One axial slice (157 of 177, counting up from the lowest) of a chest CT acquired at 120 kVp with the B30f kernel; the image is 329 mm wide and the slice is 2.00 mm thick.
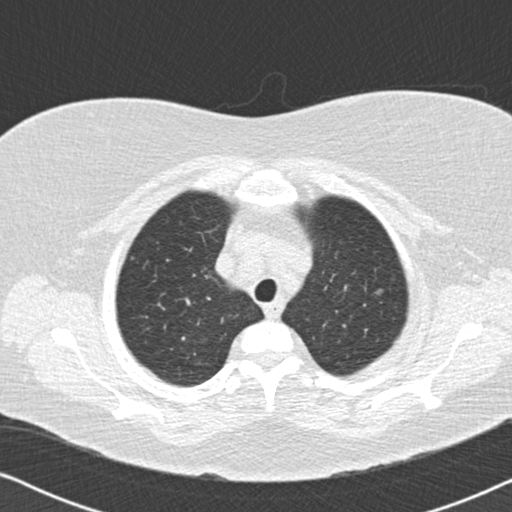
Pulmonary nodule, outlined by one of the four readers. Box on this slice left=375, top=289, right=383, bottom=295, that reader's outline on this slice; longest diameter on this slice 5.5 mm. Ratings by that reader, for the whole nodule: texture 1/5 (non-solid); margin 2/5; sphericity 3/5 (ovoid); calcification absent; internal structure soft tissue; subtlety 2/5; malignancy likelihood 3/5. Scale key (1–5): texture non-solid→solid, margin indistinct→circumscribed, sphericity linear→round, subtlety extremely subtle→obvious, malignancy likelihood highly unlikely→highly suspicious of cancer. Box edges are in pixels from the top-left corner of the image.